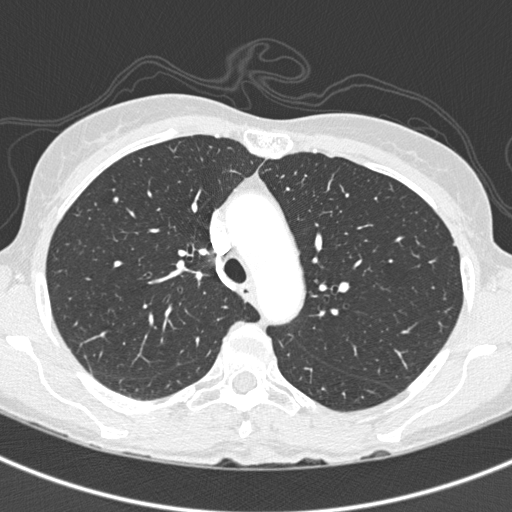
Axial slice 277 of 375 of a chest CT (slice 1 is the lowest), reconstructed with the B45f kernel at 120 kVp; 1.00 mm slice thickness and 300 mm image width.
Pulmonary nodule outlined by three of the four readers; box left=112, top=196, right=119, bottom=203 (the union of the readers' outlines on this slice); the three outlines give a longest diameter on this slice between 3.7 and 5.0 mm. The readers' ratings, as ranges where they differ, for the whole nodule: texture 5/5 (solid), all three readers agreeing; margin 5/5 (circumscribed) from all three readers; sphericity from 3/5 (ovoid) to 4/5 across the three readers; calcification solid calcification from all three readers; internal structure soft tissue from all three readers; subtlety rated between 3 and 5 out of 5 by the three readers; malignancy likelihood 1/5, all three readers agreeing. Scale key (1–5): texture non-solid→solid, margin indistinct→circumscribed, sphericity linear→round, subtlety extremely subtle→obvious, malignancy likelihood highly unlikely→highly suspicious of cancer. Box edges are in pixels from the top-left corner of the image.